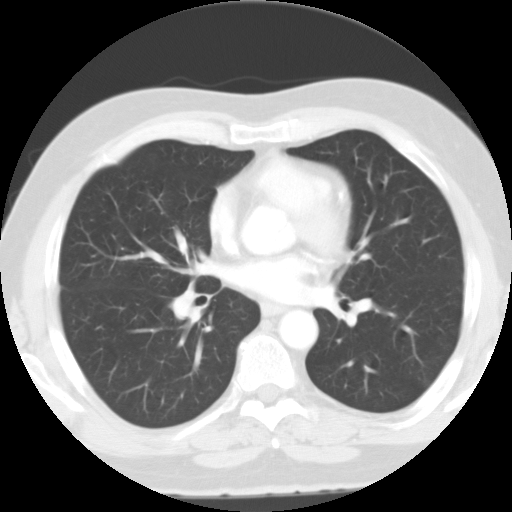
One axial slice (58 of 116, counting up from the lowest) of a chest CT acquired at 135 kVp with the FC01 kernel; the image is 354 mm wide and the slice is 3.00 mm thick.
The readers outlined no nodule of 3 mm or more on this slice.